Axial slice 372 of 484 of a chest CT (slice 1 is the lowest), reconstructed with the STANDARD kernel at 120 kVp; 1.25 mm slice thickness and 320 mm image width.
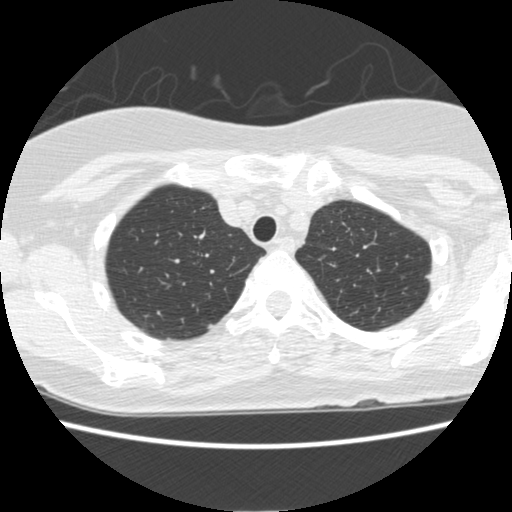
Pulmonary nodule outlined by one of the four readers; box left=207, top=324, right=212, bottom=329 (that reader's outline on this slice); longest diameter on this slice 4.4 mm. That reader's ratings, for the whole nodule: texture 5/5 (solid); margin 4/5; sphericity 3/5 (ovoid); calcification absent; internal structure soft tissue; subtlety 3/5; malignancy likelihood 1/5. Scale key (1–5): texture non-solid→solid, margin indistinct→circumscribed, sphericity linear→round, subtlety extremely subtle→obvious, malignancy likelihood highly unlikely→highly suspicious of cancer. Box edges are in pixels from the top-left corner of the image.